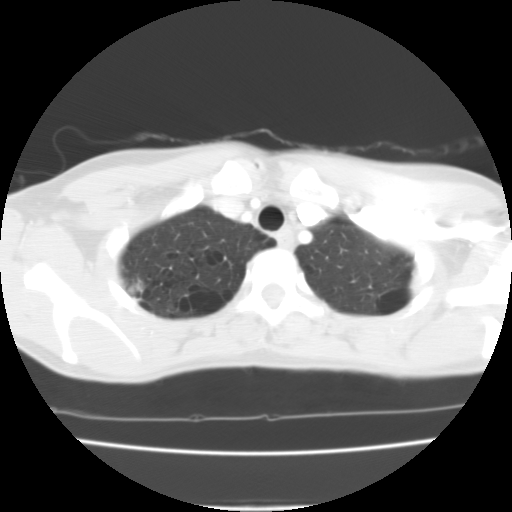
Slice 96/112 of a chest CT, counting up from the lowest; image width 293 mm, slice thickness 3.00 mm. Pulmonary nodule at left=128, top=280, right=152, bottom=295 (box = the union of the readers' outlines on this slice), outlined by all four readers; median longest diameter on this slice 9.0 mm (readers' outlines 7.6–13.9 mm). Ratings, median across the readers with their spread, for the whole nodule: texture 5/5 (solid) from all four readers; margin 4.5/5 at the median of four readers, spread 4/5 to 5/5 (circumscribed); sphericity 4.5/5 at the median of four readers, spread 4/5 to 5/5 (round); calcification absent from all four readers; internal structure soft tissue from all four readers; subtlety 5/5 from all four readers; malignancy likelihood 3/5 at the median of four readers, spread 3–5. Scale key (1–5): texture non-solid→solid, margin indistinct→circumscribed, sphericity linear→round, subtlety extremely subtle→obvious, malignancy likelihood highly unlikely→highly suspicious of cancer. Box edges are in pixels from the top-left corner of the image.
Scan settings: 135 kVp, FC01 reconstruction kernel.